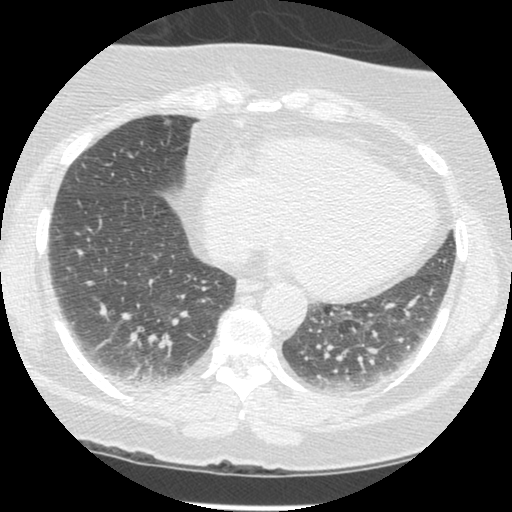
Axial slice 106 of 381 of a chest CT (slice 1 is the lowest), reconstructed with the STANDARD kernel at 120 kVp; 1.25 mm slice thickness and 320 mm image width.
Pulmonary nodule outlined by one of the four readers; box left=164, top=120, right=172, bottom=125 (that reader's outline on this slice); longest diameter on this slice 5.0 mm. Ratings by that reader, for the whole nodule: texture 4/5; margin 5/5 (circumscribed); sphericity 5/5 (round); calcification absent; internal structure soft tissue; subtlety 1/5; malignancy likelihood 2/5. Scale key (1–5): texture non-solid→solid, margin indistinct→circumscribed, sphericity linear→round, subtlety extremely subtle→obvious, malignancy likelihood highly unlikely→highly suspicious of cancer. Box edges are in pixels from the top-left corner of the image.